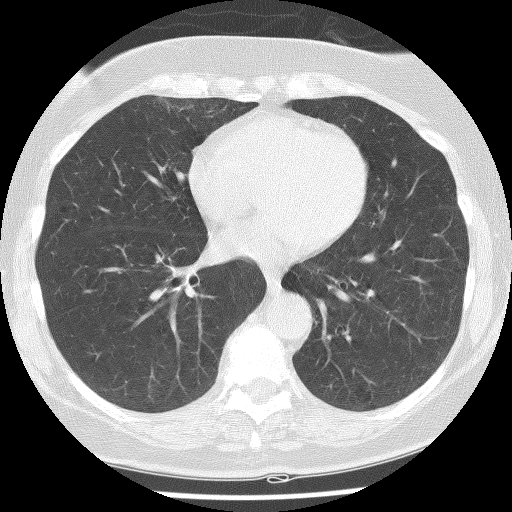
Axial chest CT slice 42 of 103 (counted from the lowest slice); 2.50 mm thick, image width 289 mm. None of the four readers outlined a nodule of 3 mm or more on this slice.
Tube voltage 140 kVp; convolution kernel BONE.